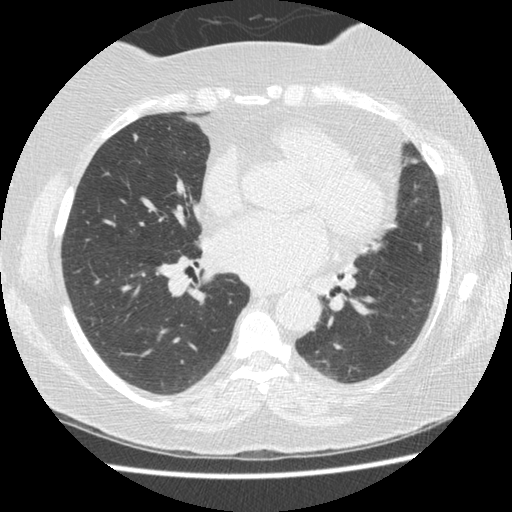
Axial chest CT slice 244 of 474 (counted from the lowest slice); tube voltage 120 kVp, convolution kernel STANDARD; slices 1.25 mm thick, image width 330 mm.
Pulmonary nodule, outlined by two of the four readers. Box on this slice left=133, top=134, right=139, bottom=142, the union of the readers' outlines on this slice; median longest diameter on this slice 5.4 mm (readers' outlines 5.2–5.5 mm). Median ratings and the readers' spread, for the whole nodule: median texture 3.5/5 (readers ranged 2/5 to 5/5 (solid)); margin 4/5, both readers agreeing; sphericity 3/5 (ovoid), both readers agreeing; calcification absent, both readers agreeing; internal structure soft tissue from both readers; median subtlety 3.5/5 (readers ranged 3–4); malignancy likelihood 4/5 at the median of two readers, spread 3–5. Scale key (1–5): texture non-solid→solid, margin indistinct→circumscribed, sphericity linear→round, subtlety extremely subtle→obvious, malignancy likelihood highly unlikely→highly suspicious of cancer. Box edges are in pixels from the top-left corner of the image.